One axial slice (388 of 465, counting up from the lowest) of a chest CT acquired at 120 kVp with the STANDARD kernel; the image is 300 mm wide and the slice is 1.25 mm thick.
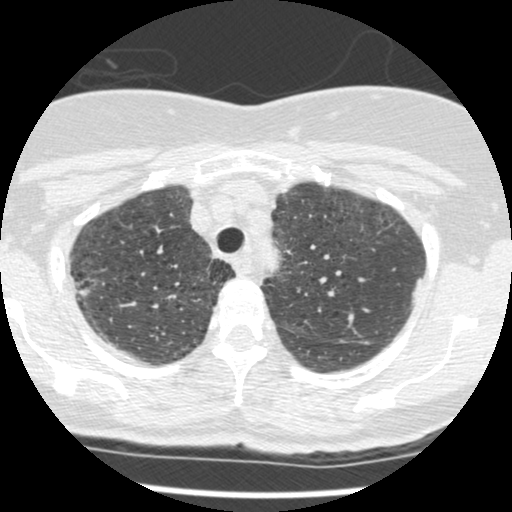
Pulmonary nodule, outlined by one of the four readers. Box on this slice left=76, top=289, right=89, bottom=296, that reader's outline on this slice; longest diameter on this slice 7.8 mm. That reader's ratings, for the whole nodule: texture 5/5 (solid); margin 4/5; sphericity 4/5; calcification absent; internal structure soft tissue; subtlety 3/5; malignancy likelihood 2/5. Scale key (1–5): texture non-solid→solid, margin indistinct→circumscribed, sphericity linear→round, subtlety extremely subtle→obvious, malignancy likelihood highly unlikely→highly suspicious of cancer. Box edges are in pixels from the top-left corner of the image.